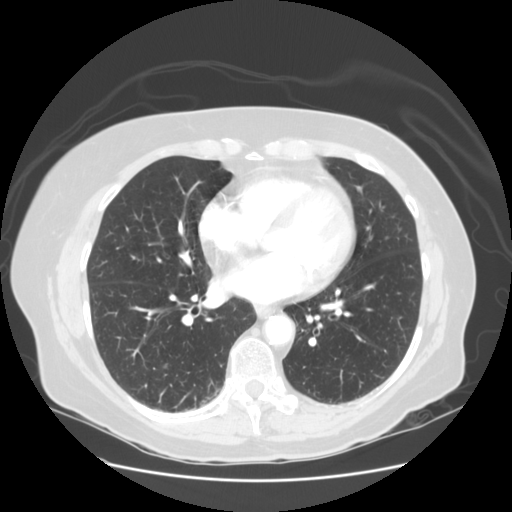
One axial slice (57 of 128, counting up from the lowest) of a chest CT acquired at 120 kVp with the STANDARD kernel; the image is 380 mm wide and the slice is 2.50 mm thick.
Pulmonary nodule, outlined by three of the four readers, two of them on this slice. Box on this slice left=163, top=364, right=167, bottom=368, the union of the readers' outlines on this slice; longest diameter on this slice 3.1 mm on average over the two outlines (2.1–4.2 mm). The readers' prevailing ratings and who disagreed, for the whole nodule: texture 5/5 (solid) by two of three readers; the rest gave 4/5 (one); margin 5/5 (circumscribed) by two of three readers; the rest gave 3/5 (one); sphericity 5/5 (round) by two of three readers; the rest gave 4/5 (one); calcification absent, all three readers agreeing; internal structure soft tissue from all three readers; most readers (two of three) put subtlety at 3/5, others 4/5 (one); most readers (two of three) put malignancy likelihood at 3/5, others 2/5 (one). Scale key (1–5): texture non-solid→solid, margin indistinct→circumscribed, sphericity linear→round, subtlety extremely subtle→obvious, malignancy likelihood highly unlikely→highly suspicious of cancer. Box edges are in pixels from the top-left corner of the image.